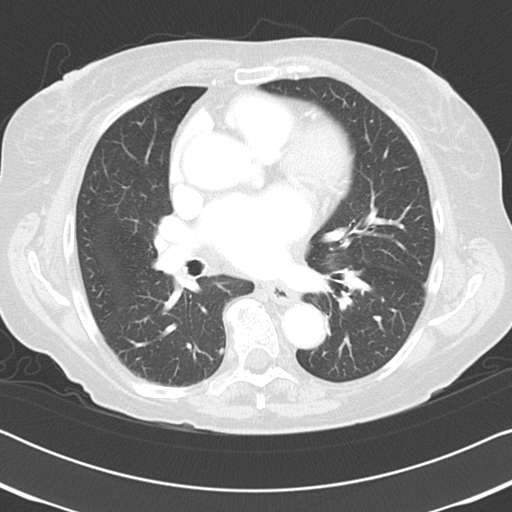
This is axial slice 56 of 96 (slice 1 is the lowest) of a chest CT; the image is 330 mm wide and the slice is 3.00 mm thick. Pulmonary nodule outlined by three of the four readers; box left=218, top=347, right=225, bottom=356 (the union of the readers' outlines on this slice); longest diameter on this slice 4.6–6.3 mm across the three outlines. Ratings across the readers, for the whole nodule: texture 5/5 (solid) from all three readers; margin from 4/5 to 5/5 (circumscribed) across the three readers; sphericity from 3/5 (ovoid) to 5/5 (round) across the three readers; calcification absent, all three readers agreeing; internal structure soft tissue, all three readers agreeing; subtlety rated between 3 and 5 out of 5 by the three readers; malignancy likelihood from 2/5 to 3/5 across the three readers. Scale key (1–5): texture non-solid→solid, margin indistinct→circumscribed, sphericity linear→round, subtlety extremely subtle→obvious, malignancy likelihood highly unlikely→highly suspicious of cancer. Box edges are in pixels from the top-left corner of the image.
Scan settings: 120 kVp, B45f reconstruction kernel.